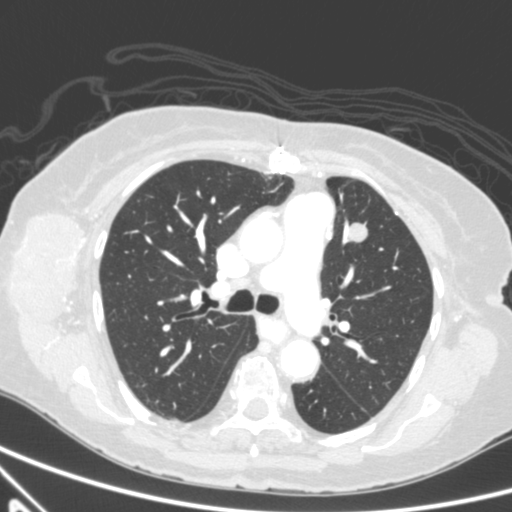
Axial chest CT slice 368 of 590 (counted from the lowest slice); tube voltage 120 kVp, convolution kernel B; slices 0.90 mm thick, image width 321 mm.
Pulmonary nodule, outlined by all four readers. Box on this slice left=347, top=222, right=368, bottom=243, the union of the readers' outlines on this slice; median longest diameter on this slice 13.7 mm (readers' outlines 13.6–14.1 mm). Median ratings and the readers' spread, for the whole nodule: texture 5/5 (solid), all four readers agreeing; margin 4/5 at the median of four readers, spread 3/5 to 5/5 (circumscribed); sphericity 3.5/5 at the median of four readers, spread 3/5 (ovoid) to 4/5; calcification absent from all four readers; internal structure soft tissue from all four readers; median subtlety 5/5 (readers ranged 4–5); malignancy likelihood 4/5 at the median of four readers, spread 3–5. Scale key (1–5): texture non-solid→solid, margin indistinct→circumscribed, sphericity linear→round, subtlety extremely subtle→obvious, malignancy likelihood highly unlikely→highly suspicious of cancer. Box edges are in pixels from the top-left corner of the image.